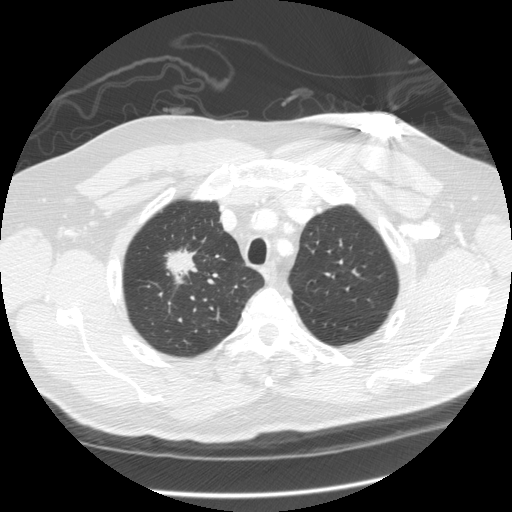
Axial slice 253 of 305 of a chest CT (slice 1 is the lowest), reconstructed with the STANDARD kernel at 120 kVp; 1.25 mm slice thickness and 375 mm image width.
Pulmonary nodule at left=163, top=246, right=199, bottom=285 (box = the union of the readers' outlines on this slice), outlined by three of the four readers; the three outlines give a longest diameter on this slice between 26.3 and 30.1 mm. The readers' ratings, as ranges where they differ, for the whole nodule: texture from 3/5 (part-solid) to 5/5 (solid) across the three readers; margin from 1/5 (indistinct) to 4/5 across the three readers; sphericity from 2/5 to 3/5 (ovoid) across the three readers; calcification absent from all three readers; internal structure soft tissue, all three readers agreeing; subtlety 5/5 from all three readers; malignancy likelihood 5/5 from all three readers. Scale key (1–5): texture non-solid→solid, margin indistinct→circumscribed, sphericity linear→round, subtlety extremely subtle→obvious, malignancy likelihood highly unlikely→highly suspicious of cancer. Box edges are in pixels from the top-left corner of the image.